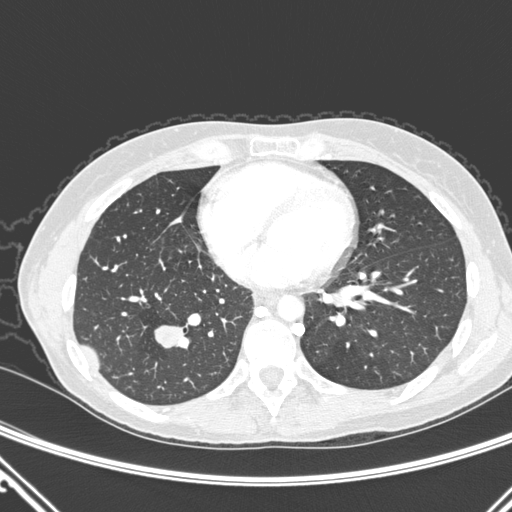
Axial chest CT slice 106 of 290 (counted from the lowest slice); 1.00 mm thick, image width 339 mm. Pulmonary nodule outlined by all four readers; box left=154, top=324, right=184, bottom=348 (the union of the readers' outlines on this slice); longest diameter on this slice 19.1 mm on average over the four outlines (17.5–20.1 mm). The readers' prevailing ratings and who disagreed, for the whole nodule: texture 5/5 (solid), all four readers agreeing; margin split among the readers: 4/5 (two), 5/5 (circumscribed) (two); sphericity 4/5 by two of four readers; the rest gave 2/5 (one), 5/5 (round) (one); calcification absent from all four readers; internal structure soft tissue, all four readers agreeing; subtlety 5/5 from all four readers; malignancy likelihood 5/5 by two of four readers; the rest gave 3/5 (one), 4/5 (one). Scale key (1–5): texture non-solid→solid, margin indistinct→circumscribed, sphericity linear→round, subtlety extremely subtle→obvious, malignancy likelihood highly unlikely→highly suspicious of cancer. Box edges are in pixels from the top-left corner of the image.
Scan settings: 120 kVp, D reconstruction kernel.